Chest CT, axial plane, 120 kVp, kernel STANDARD. Slice 63/133 from the bottom of the scan; thickness 2.50 mm; image width 360 mm.
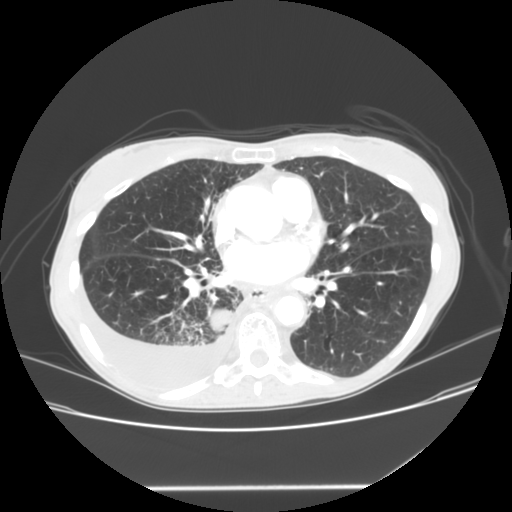
Pulmonary nodule outlined by two of the four readers; box left=209, top=309, right=231, bottom=332 (the union of the readers' outlines on this slice); median longest diameter on this slice 18.3 mm (readers' outlines 18.1–18.4 mm). Median ratings and the readers' spread, for the whole nodule: median texture 4.5/5 (readers ranged 4/5 to 5/5 (solid)); margin 5/5 (circumscribed), both readers agreeing; sphericity 4.5/5 at the median of two readers, spread 4/5 to 5/5 (round); calcification absent from both readers; internal structure soft tissue from both readers; subtlety 5/5, both readers agreeing; median malignancy likelihood 2.5/5 (readers ranged 2–3). Scale key (1–5): texture non-solid→solid, margin indistinct→circumscribed, sphericity linear→round, subtlety extremely subtle→obvious, malignancy likelihood highly unlikely→highly suspicious of cancer. Box edges are in pixels from the top-left corner of the image.